Axial chest CT slice 40 of 104 (counted from the lowest slice); tube voltage 130 kVp, convolution kernel B31s; slices 3.00 mm thick, image width 272 mm.
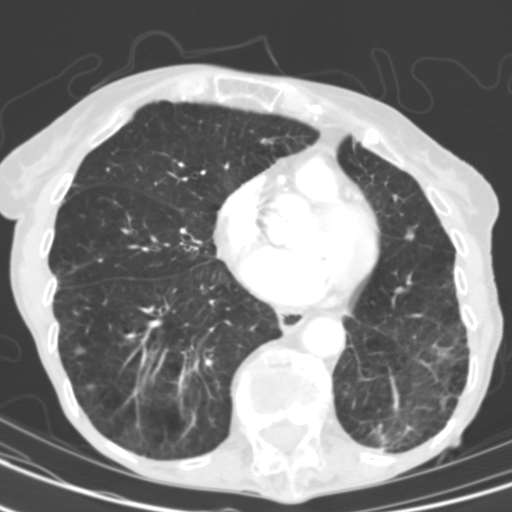
Two pulmonary nodules on this slice, listed from the image's left to its right. (1) Pulmonary nodule, outlined by three of the four readers. Box on this slice left=73, top=345, right=86, bottom=356, the union of the readers' outlines on this slice; median longest diameter on this slice 6.6 mm (readers' outlines 6.6–7.1 mm). Median ratings and the readers' spread, for the whole nodule: median texture 2/5 (readers ranged 1/5 (non-solid) to 4/5); margin 3/5 at the median of three readers, spread 2/5 to 3/5; median sphericity 3/5 (ovoid) (readers ranged 3/5 (ovoid) to 5/5 (round)); calcification absent, all three readers agreeing; internal structure soft tissue, all three readers agreeing; median subtlety 3/5 (readers ranged 2–4); malignancy likelihood 3/5 at the median of three readers, spread 1–3. (2) Pulmonary nodule outlined by one of the four readers; box left=87, top=384, right=95, bottom=390 (that reader's outline on this slice); longest diameter on this slice 4.4 mm. Ratings by that reader, for the whole nodule: texture 5/5 (solid); margin 3/5; sphericity 1/5 (linear); calcification absent; internal structure soft tissue; subtlety 2/5; malignancy likelihood 1/5. Scale key (1–5): texture non-solid→solid, margin indistinct→circumscribed, sphericity linear→round, subtlety extremely subtle→obvious, malignancy likelihood highly unlikely→highly suspicious of cancer. Box edges are in pixels from the top-left corner of the image.